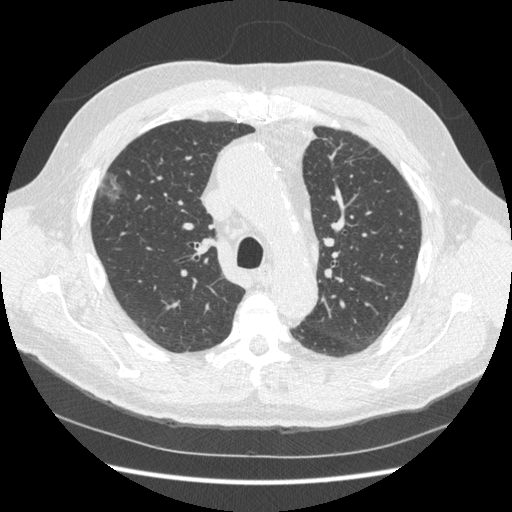
One axial slice (240 of 369, counting up from the lowest) of a chest CT acquired at 120 kVp with the STANDARD kernel; the image is 360 mm wide and the slice is 1.25 mm thick.
Pulmonary nodule, outlined by one of the four readers. Box on this slice left=97, top=172, right=126, bottom=204, that reader's outline on this slice; longest diameter on this slice 23.2 mm. Ratings by that reader, for the whole nodule: texture 1/5 (non-solid); margin 1/5 (indistinct); sphericity 3/5 (ovoid); calcification absent; internal structure soft tissue; subtlety 3/5; malignancy likelihood 3/5. Scale key (1–5): texture non-solid→solid, margin indistinct→circumscribed, sphericity linear→round, subtlety extremely subtle→obvious, malignancy likelihood highly unlikely→highly suspicious of cancer. Box edges are in pixels from the top-left corner of the image.